One axial slice (79 of 246, counting up from the lowest) of a chest CT acquired at 120 kVp with the BONE kernel; the image is 316 mm wide and the slice is 1.25 mm thick.
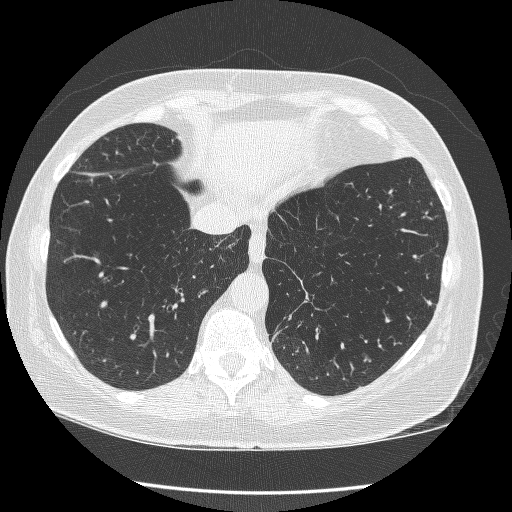
Pulmonary nodule outlined by all four readers; box left=425, top=300, right=433, bottom=306 (the union of the readers' outlines on this slice); longest diameter on this slice 4.5 mm on average over the four outlines (4.0–5.8 mm). Ratings, by the readers' most common answer with dissent counted, for the whole nodule: most readers (three of four) put texture at 5/5 (solid), others 4/5 (one); margin split among the readers: 4/5 (two), 5/5 (circumscribed) (two); sphericity 3/5 (ovoid) by two of four readers; the rest gave 4/5 (one), 5/5 (round) (one); calcification absent from all four readers; internal structure soft tissue from all four readers; subtlety split among the readers: 2/5 (two), 4/5 (two); malignancy likelihood split among the readers: 2/5 (two), 3/5 (two). Scale key (1–5): texture non-solid→solid, margin indistinct→circumscribed, sphericity linear→round, subtlety extremely subtle→obvious, malignancy likelihood highly unlikely→highly suspicious of cancer. Box edges are in pixels from the top-left corner of the image.